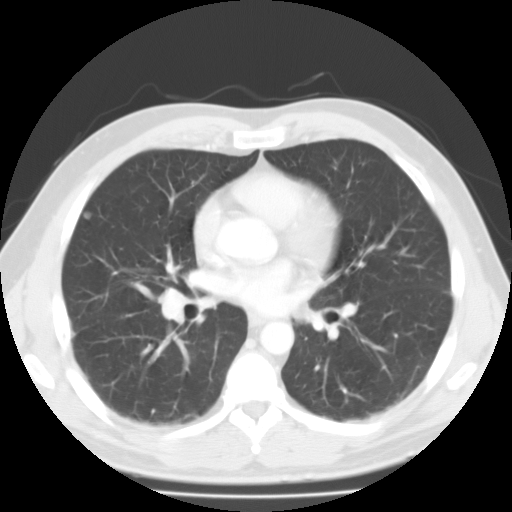
One axial slice (61 of 116, counting up from the lowest) of a chest CT acquired at 135 kVp with the FC01 kernel; the image is 366 mm wide and the slice is 3.00 mm thick.
Pulmonary nodule at left=82, top=212, right=93, bottom=220 (box = the union of the readers' outlines on this slice), outlined by three of the four readers; longest diameter on this slice 6.9 mm on average over the three outlines (5.6–7.6 mm). The readers' prevailing ratings and who disagreed, for the whole nodule: most readers (two of three) put texture at 4/5, others 5/5 (solid) (one); margin split among the readers: 3/5 (one), 4/5 (one), 5/5 (circumscribed) (one); sphericity 5/5 (round) by two of three readers; the rest gave 4/5 (one); calcification absent from all three readers; internal structure soft tissue from all three readers; most readers (two of three) put subtlety at 4/5, others 3/5 (one); most readers (two of three) put malignancy likelihood at 3/5, others 1/5 (one). Scale key (1–5): texture non-solid→solid, margin indistinct→circumscribed, sphericity linear→round, subtlety extremely subtle→obvious, malignancy likelihood highly unlikely→highly suspicious of cancer. Box edges are in pixels from the top-left corner of the image.